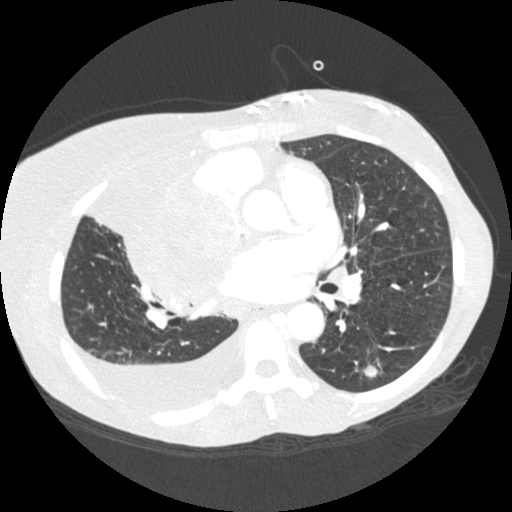
Chest CT, axial plane, 120 kVp, kernel STANDARD. Slice 119/238 from the bottom of the scan; thickness 1.25 mm; image width 320 mm.
Pulmonary nodule, outlined by all four readers. Box on this slice left=363, top=364, right=379, bottom=379, the union of the readers' outlines on this slice; median longest diameter on this slice 9.5 mm (readers' outlines 9.2–9.9 mm). Ratings, median across the readers with their spread, for the whole nodule: texture 5/5 (solid), all four readers agreeing; margin 4/5, all four readers agreeing; sphericity 4.5/5 at the median of four readers, spread 4/5 to 5/5 (round); calcification absent, all four readers agreeing; internal structure soft tissue, all four readers agreeing; subtlety 4.5/5 at the median of four readers, spread 4–5; median malignancy likelihood 4/5 (readers ranged 3–5). Scale key (1–5): texture non-solid→solid, margin indistinct→circumscribed, sphericity linear→round, subtlety extremely subtle→obvious, malignancy likelihood highly unlikely→highly suspicious of cancer. Box edges are in pixels from the top-left corner of the image.